One axial slice (115 of 248, counting up from the lowest) of a chest CT acquired at 120 kVp with the STANDARD kernel; the image is 360 mm wide and the slice is 1.25 mm thick.
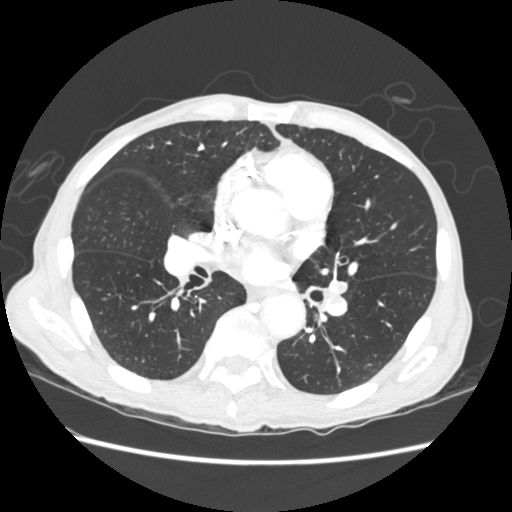
No nodule of 3 mm or larger was outlined by any of the four readers on this slice.